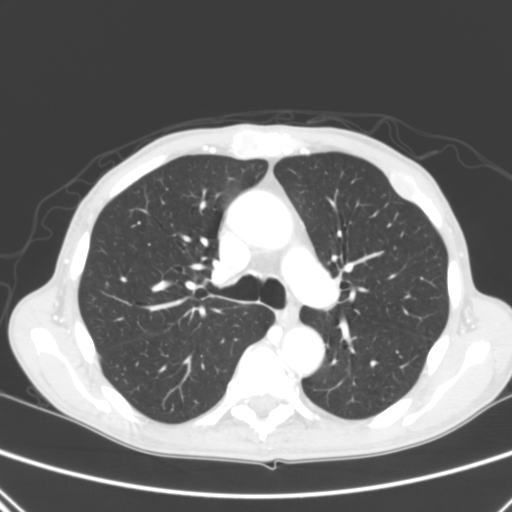
One axial slice (186 of 290, counting up from the lowest) of a chest CT acquired at 120 kVp with the B kernel; the image is 327 mm wide and the slice is 2.00 mm thick.
Pulmonary nodule, outlined by two of the four readers. Box on this slice left=106, top=282, right=108, bottom=285, the union of the readers' outlines on this slice; longest diameter on this slice 1.8–2.0 mm across the two outlines. The readers' ratings, as ranges where they differ, for the whole nodule: texture from 2/5 to 5/5 (solid) across the two readers; margin from 2/5 to 5/5 (circumscribed) across the two readers; sphericity from 4/5 to 5/5 (round) across the two readers; calcification absent from both readers; internal structure soft tissue, both readers agreeing; subtlety 4–5/5 (the readers disagree); malignancy likelihood 3/5, both readers agreeing. Scale key (1–5): texture non-solid→solid, margin indistinct→circumscribed, sphericity linear→round, subtlety extremely subtle→obvious, malignancy likelihood highly unlikely→highly suspicious of cancer. Box edges are in pixels from the top-left corner of the image.